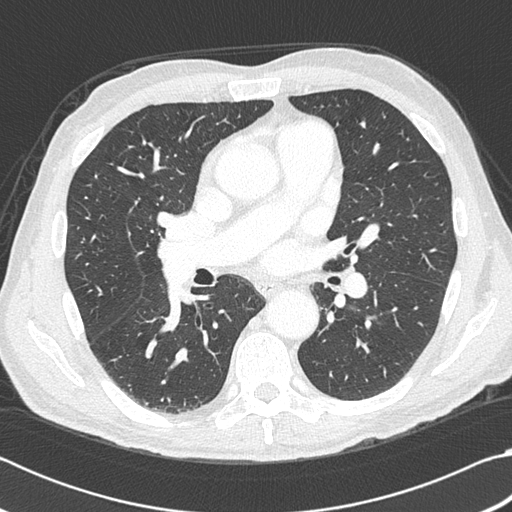
Axial chest CT slice 220 of 383 (counted from the lowest slice); 1.00 mm thick, image width 340 mm. Pulmonary nodule, outlined by all four readers, three of them on this slice. Box on this slice left=358, top=120, right=367, bottom=129, the union of the readers' outlines on this slice; median longest diameter on this slice 6.3 mm (readers' outlines 5.4–6.5 mm). Ratings, median across the readers with their spread, for the whole nodule: texture 5/5 (solid) from all four readers; margin 5/5 (circumscribed) at the median of four readers, spread 4/5 to 5/5 (circumscribed); sphericity 4.5/5 at the median of four readers, spread 3/5 (ovoid) to 5/5 (round); calcification absent from all four readers; internal structure soft tissue from all four readers; subtlety 5/5 at the median of four readers, spread 4–5; median malignancy likelihood 2.5/5 (readers ranged 2–5). Scale key (1–5): texture non-solid→solid, margin indistinct→circumscribed, sphericity linear→round, subtlety extremely subtle→obvious, malignancy likelihood highly unlikely→highly suspicious of cancer. Box edges are in pixels from the top-left corner of the image.
Tube voltage 120 kVp; convolution kernel B45f.